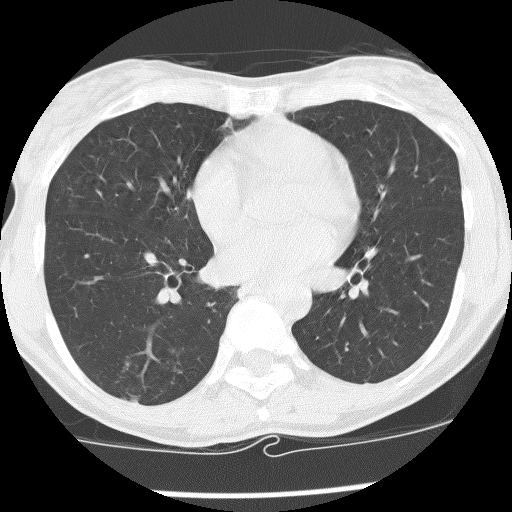
One axial slice (67 of 131, counting up from the lowest) of a chest CT acquired at 140 kVp with the BONE kernel; the image is 280 mm wide and the slice is 2.50 mm thick.
Pulmonary nodule outlined by one of the four readers; box left=130, top=397, right=139, bottom=405 (that reader's outline on this slice); longest diameter on this slice 5.8 mm. Ratings by that reader, for the whole nodule: texture 4/5; margin 4/5; sphericity 3/5 (ovoid); calcification absent; internal structure soft tissue; subtlety 3/5; malignancy likelihood 1/5. Scale key (1–5): texture non-solid→solid, margin indistinct→circumscribed, sphericity linear→round, subtlety extremely subtle→obvious, malignancy likelihood highly unlikely→highly suspicious of cancer. Box edges are in pixels from the top-left corner of the image.